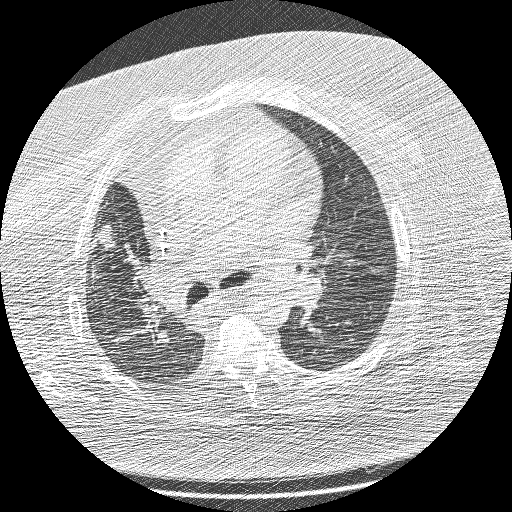
One axial slice (129 of 208, counting up from the lowest) of a chest CT acquired at 120 kVp with the BONE kernel; the image is 370 mm wide and the slice is 1.25 mm thick.
Pulmonary nodule at left=93, top=224, right=117, bottom=250 (box = the union of the readers' outlines on this slice), outlined by all four readers; median longest diameter on this slice 18.8 mm (readers' outlines 17.4–19.7 mm). Median ratings and the readers' spread, for the whole nodule: texture 5/5 (solid), all four readers agreeing; median margin 3/5 (readers ranged 1/5 (indistinct) to 3/5); sphericity 3/5 (ovoid) at the median of four readers, spread 3/5 (ovoid) to 4/5; calcification absent from all four readers; internal structure soft tissue, all four readers agreeing; subtlety 5/5, all four readers agreeing; malignancy likelihood 5/5, all four readers agreeing. Scale key (1–5): texture non-solid→solid, margin indistinct→circumscribed, sphericity linear→round, subtlety extremely subtle→obvious, malignancy likelihood highly unlikely→highly suspicious of cancer. Box edges are in pixels from the top-left corner of the image.